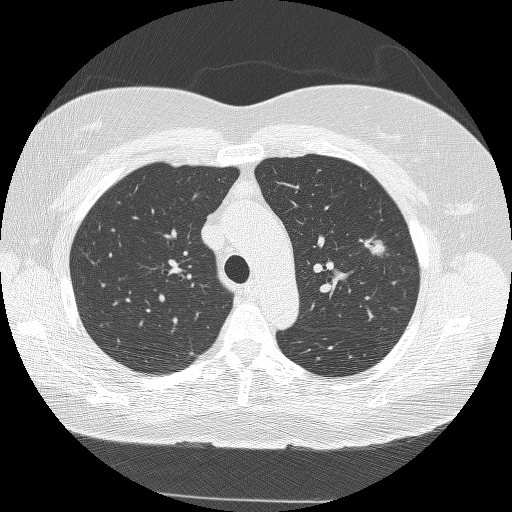
This is axial slice 186 of 245 (slice 1 is the lowest) of a chest CT; the image is 340 mm wide and the slice is 1.25 mm thick. Pulmonary nodule outlined by all four readers; box left=364, top=238, right=386, bottom=257 (the union of the readers' outlines on this slice); the four outlines give a longest diameter on this slice between 14.6 and 15.2 mm. Ratings across the readers, for the whole nodule: texture from 4/5 to 5/5 (solid) across the four readers; margin from 3/5 to 4/5 across the four readers; sphericity from 3/5 (ovoid) to 5/5 (round) across the four readers; calcification absent, all four readers agreeing; internal structure soft tissue from all four readers; subtlety 5/5 from all four readers; malignancy likelihood 5/5 from all four readers. Scale key (1–5): texture non-solid→solid, margin indistinct→circumscribed, sphericity linear→round, subtlety extremely subtle→obvious, malignancy likelihood highly unlikely→highly suspicious of cancer. Box edges are in pixels from the top-left corner of the image.
Tube voltage 120 kVp; convolution kernel BONE.